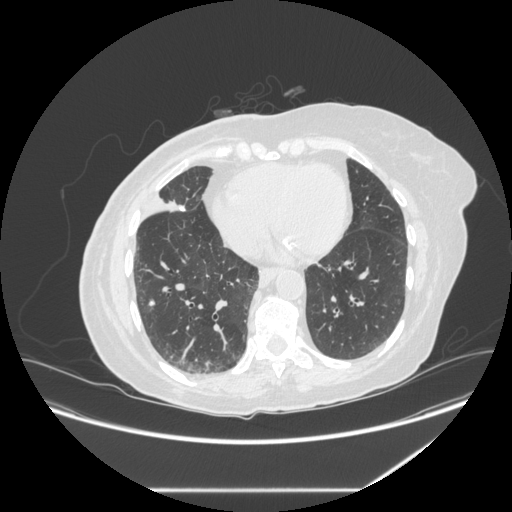
This is axial slice 122 of 281 (slice 1 is the lowest) of a chest CT; the image is 418 mm wide and the slice is 1.25 mm thick. Pulmonary nodule at left=148, top=299, right=155, bottom=307 (box = the union of the readers' outlines on this slice), outlined by all four readers; longest diameter on this slice 5.6 mm on average over the four outlines (4.1–6.6 mm). Ratings, by the readers' most common answer with dissent counted, for the whole nodule: texture 5/5 (solid) from all four readers; margin 5/5 (circumscribed), all four readers agreeing; sphericity split among the readers: 4/5 (two), 5/5 (round) (two); calcification solid calcification by three of four readers, absent (one); internal structure soft tissue, all four readers agreeing; subtlety 4/5 by three of four readers; the rest gave 5/5 (one); malignancy likelihood 1/5 by three of four readers; the rest gave 3/5 (one). Scale key (1–5): texture non-solid→solid, margin indistinct→circumscribed, sphericity linear→round, subtlety extremely subtle→obvious, malignancy likelihood highly unlikely→highly suspicious of cancer. Box edges are in pixels from the top-left corner of the image.
Acquired at 120 kVp and reconstructed with the STANDARD kernel.